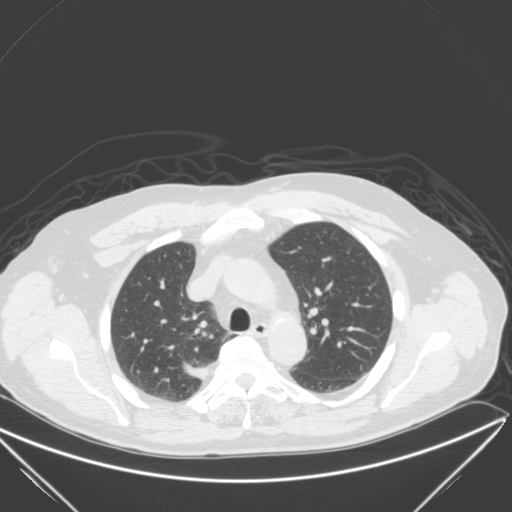
Axial chest CT slice 194 of 280 (counted from the lowest slice); tube voltage 120 kVp, convolution kernel B; slices 2.00 mm thick, image width 412 mm.
Pulmonary nodule at left=209, top=334, right=215, bottom=339 (box = that reader's outline on this slice), outlined by one of the four readers; longest diameter on this slice 5.4 mm. Ratings by that reader, for the whole nodule: texture 5/5 (solid); margin 5/5 (circumscribed); sphericity 5/5 (round); calcification absent; internal structure soft tissue; subtlety 5/5; malignancy likelihood 3/5. Scale key (1–5): texture non-solid→solid, margin indistinct→circumscribed, sphericity linear→round, subtlety extremely subtle→obvious, malignancy likelihood highly unlikely→highly suspicious of cancer. Box edges are in pixels from the top-left corner of the image.